One axial slice (122 of 270, counting up from the lowest) of a chest CT acquired at 120 kVp with the BONE kernel; the image is 309 mm wide and the slice is 1.25 mm thick.
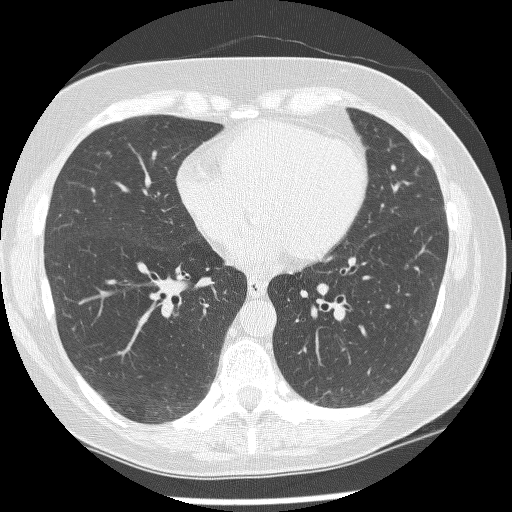
The readers outlined no nodule of 3 mm or more on this slice.